Chest CT, axial plane, 135 kVp, kernel FC01. Slice 83/115 from the bottom of the scan; thickness 3.00 mm; image width 373 mm.
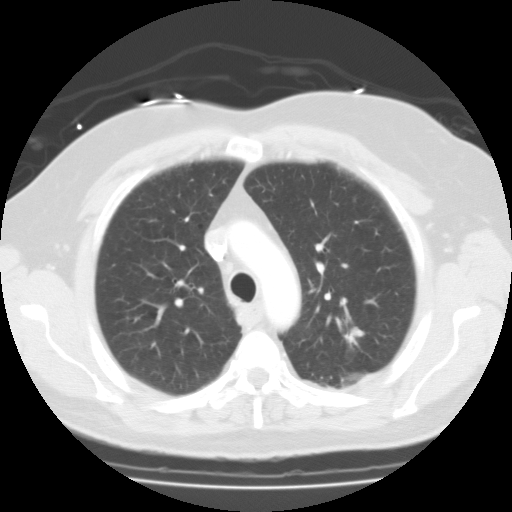
Pulmonary nodule at left=344, top=327, right=365, bottom=346 (box = that reader's outline on this slice), outlined by one of the four readers; longest diameter on this slice 15.7 mm. That reader's ratings, for the whole nodule: texture 5/5 (solid); margin 3/5; sphericity 2/5; calcification absent; internal structure fluid; subtlety 5/5; malignancy likelihood 3/5. Scale key (1–5): texture non-solid→solid, margin indistinct→circumscribed, sphericity linear→round, subtlety extremely subtle→obvious, malignancy likelihood highly unlikely→highly suspicious of cancer. Box edges are in pixels from the top-left corner of the image.